Axial slice 72 of 96 of a chest CT (slice 1 is the lowest), reconstructed with the B45f kernel at 120 kVp; 3.00 mm slice thickness and 330 mm image width.
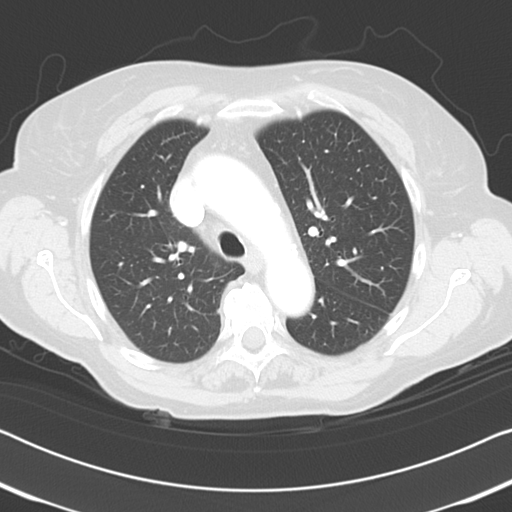
None of the four readers outlined a nodule of 3 mm or more on this slice.